Axial slice 44 of 108 of a chest CT (slice 1 is the lowest), reconstructed with the B31s kernel at 130 kVp; 3.00 mm slice thickness and 322 mm image width.
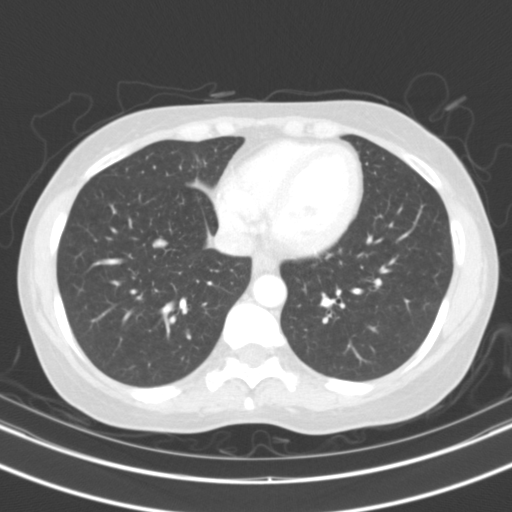
Pulmonary nodule at left=152, top=238, right=168, bottom=249 (box = the union of the readers' outlines on this slice), outlined by all four readers; longest diameter on this slice 9.3 mm on average over the four outlines (8.6–10.5 mm). Ratings, by the readers' most common answer with dissent counted, for the whole nodule: texture 5/5 (solid), all four readers agreeing; margin 5/5 (circumscribed) by three of four readers; the rest gave 4/5 (one); sphericity 3/5 (ovoid) by two of four readers; the rest gave 2/5 (one), 4/5 (one); calcification solid calcification, all four readers agreeing; internal structure soft tissue from all four readers; subtlety 4/5 by two of four readers; the rest gave 2/5 (one), 5/5 (one); malignancy likelihood 1/5, all four readers agreeing. Scale key (1–5): texture non-solid→solid, margin indistinct→circumscribed, sphericity linear→round, subtlety extremely subtle→obvious, malignancy likelihood highly unlikely→highly suspicious of cancer. Box edges are in pixels from the top-left corner of the image.